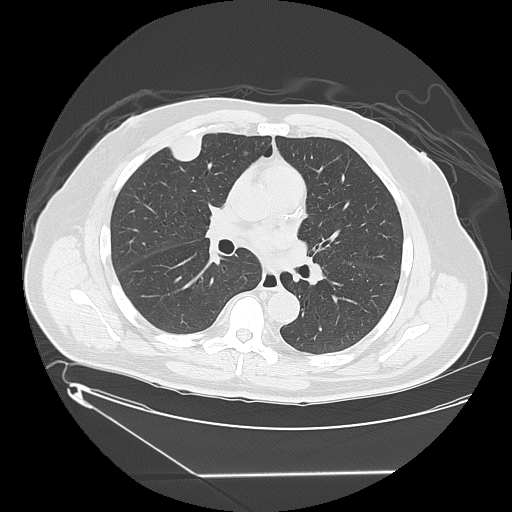
Slice 55/117 of a chest CT, counting up from the lowest; image width 460 mm, slice thickness 2.50 mm. Pulmonary nodule at left=169, top=133, right=202, bottom=161 (box = the union of the readers' outlines on this slice), outlined by three of the four readers; median longest diameter on this slice 30.6 mm (readers' outlines 29.5–31.5 mm). Median ratings and the readers' spread, for the whole nodule: texture 5/5 (solid) from all three readers; margin 5/5 (circumscribed) from all three readers; median sphericity 3/5 (ovoid) (readers ranged 3/5 (ovoid) to 5/5 (round)); calcification absent, all three readers agreeing; internal structure soft tissue from all three readers; subtlety 5/5 at the median of three readers, spread 3–5; median malignancy likelihood 2/5 (readers ranged 2–5). Scale key (1–5): texture non-solid→solid, margin indistinct→circumscribed, sphericity linear→round, subtlety extremely subtle→obvious, malignancy likelihood highly unlikely→highly suspicious of cancer. Box edges are in pixels from the top-left corner of the image.
Tube voltage 120 kVp; convolution kernel LUNG.